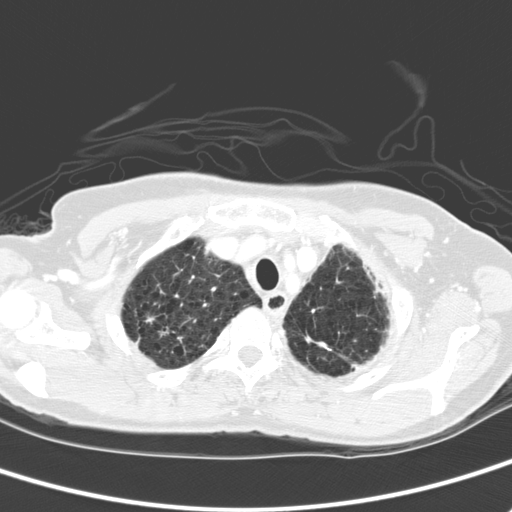
Slice 223/280 of a chest CT, counting up from the lowest; image width 314 mm, slice thickness 2.00 mm. Pulmonary nodule, outlined by all four readers, two of them on this slice. Box on this slice left=136, top=339, right=141, bottom=345, the union of the readers' outlines on this slice; longest diameter on this slice 3.8 mm on average over the two outlines (3.6–4.1 mm). Ratings, by the readers' most common answer with dissent counted, for the whole nodule: texture 5/5 (solid) by two of four readers; the rest gave 3/5 (part-solid) (one), 4/5 (one); margin 1/5 (indistinct) by two of four readers; the rest gave 4/5 (one), 5/5 (circumscribed) (one); sphericity 2/5 by two of four readers; the rest gave 3/5 (ovoid) (one), 4/5 (one); calcification absent from all four readers; internal structure soft tissue, all four readers agreeing; subtlety 5/5 by two of four readers; the rest gave 2/5 (one), 4/5 (one); malignancy likelihood 4/5 by two of four readers; the rest gave 3/5 (one), 5/5 (one). Scale key (1–5): texture non-solid→solid, margin indistinct→circumscribed, sphericity linear→round, subtlety extremely subtle→obvious, malignancy likelihood highly unlikely→highly suspicious of cancer. Box edges are in pixels from the top-left corner of the image.
Tube voltage 120 kVp; convolution kernel D.